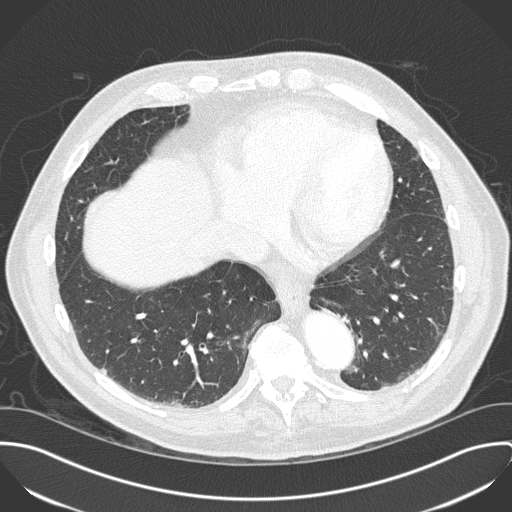
Axial chest CT slice 109 of 330 (counted from the lowest slice); tube voltage 120 kVp, convolution kernel B45f; slices 1.00 mm thick, image width 390 mm.
Pulmonary nodule outlined by two of the four readers; box left=99, top=368, right=108, bottom=376 (the union of the readers' outlines on this slice); longest diameter on this slice 7.2–8.1 mm across the two outlines. The readers' ratings, as ranges where they differ, for the whole nodule: texture from 4/5 to 5/5 (solid) across the two readers; margin from 4/5 to 5/5 (circumscribed) across the two readers; sphericity from 3/5 (ovoid) to 4/5 across the two readers; calcification absent from both readers; internal structure soft tissue, both readers agreeing; subtlety from 3/5 to 4/5 across the two readers; malignancy likelihood rated between 2 and 3 out of 5 by the two readers. Scale key (1–5): texture non-solid→solid, margin indistinct→circumscribed, sphericity linear→round, subtlety extremely subtle→obvious, malignancy likelihood highly unlikely→highly suspicious of cancer. Box edges are in pixels from the top-left corner of the image.